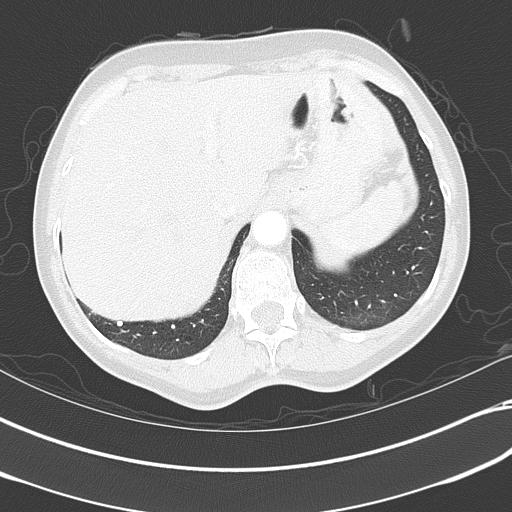
Chest CT, axial plane, 120 kVp, kernel B70f. Slice 90/351 from the bottom of the scan; thickness 2.00 mm; image width 329 mm.
Pulmonary nodule at left=117, top=321, right=123, bottom=326 (box = the union of the readers' outlines on this slice), outlined by two of the four readers; median longest diameter on this slice 4.2 mm (readers' outlines 4.1–4.3 mm). Ratings, median across the readers with their spread, for the whole nodule: texture 5/5 (solid), both readers agreeing; margin 5/5 (circumscribed), both readers agreeing; sphericity 5/5 (round), both readers agreeing; calcification split among the readers: solid calcification (one), absent (one); internal structure soft tissue from both readers; subtlety 4/5 at the median of two readers, spread 3–5; malignancy likelihood 1.5/5 at the median of two readers, spread 1–2. Scale key (1–5): texture non-solid→solid, margin indistinct→circumscribed, sphericity linear→round, subtlety extremely subtle→obvious, malignancy likelihood highly unlikely→highly suspicious of cancer. Box edges are in pixels from the top-left corner of the image.